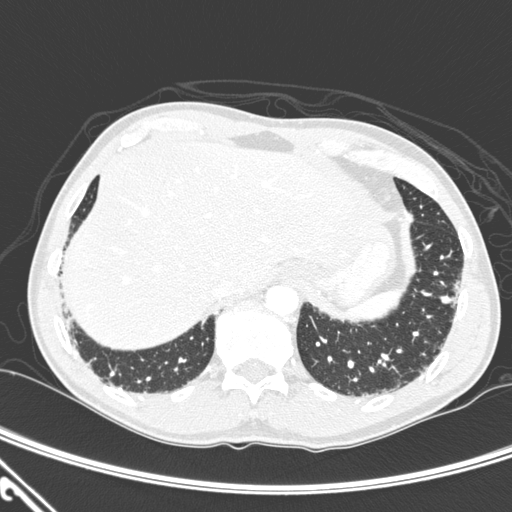
One axial slice (46 of 276, counting up from the lowest) of a chest CT acquired at 120 kVp with the D kernel; the image is 327 mm wide and the slice is 1.00 mm thick.
Pulmonary nodule at left=439, top=295, right=451, bottom=305 (box = the union of the readers' outlines on this slice), outlined by two of the four readers; median longest diameter on this slice 8.3 mm (readers' outlines 8.0–8.6 mm). Ratings, median across the readers with their spread, for the whole nodule: texture 5/5 (solid) from both readers; margin 2.5/5 at the median of two readers, spread 2/5 to 3/5; median sphericity 3/5 (ovoid) (readers ranged 2/5 to 4/5); calcification absent from both readers; internal structure soft tissue from both readers; subtlety 4/5 at the median of two readers, spread 3–5; malignancy likelihood 3/5 from both readers. Scale key (1–5): texture non-solid→solid, margin indistinct→circumscribed, sphericity linear→round, subtlety extremely subtle→obvious, malignancy likelihood highly unlikely→highly suspicious of cancer. Box edges are in pixels from the top-left corner of the image.